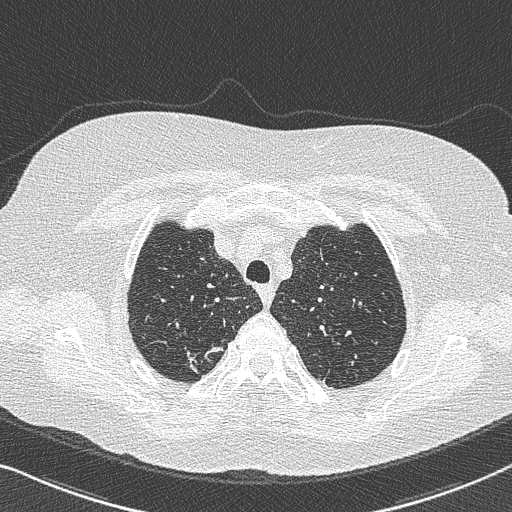
This is axial slice 599 of 733 (slice 1 is the lowest) of a chest CT; the image is 326 mm wide and the slice is 0.60 mm thick. Pulmonary nodule outlined by all four readers, one of them on this slice; box left=188, top=358, right=198, bottom=372 (the one reader's outline on this slice); longest diameter on this slice 10.0 mm. The readers' prevailing ratings and who disagreed, for the whole nodule: most readers (three of four) put texture at 5/5 (solid), others 4/5 (one); margin 3/5 by two of four readers; the rest gave 1/5 (indistinct) (one), 4/5 (one); sphericity 3/5 (ovoid) by two of four readers; the rest gave 2/5 (one), 5/5 (round) (one); calcification absent from all four readers; internal structure soft tissue, all four readers agreeing; subtlety 5/5 by three of four readers; the rest gave 4/5 (one); most readers (three of four) put malignancy likelihood at 4/5, others 5/5 (one). Scale key (1–5): texture non-solid→solid, margin indistinct→circumscribed, sphericity linear→round, subtlety extremely subtle→obvious, malignancy likelihood highly unlikely→highly suspicious of cancer. Box edges are in pixels from the top-left corner of the image.
Tube voltage 120 kVp; convolution kernel B50f.